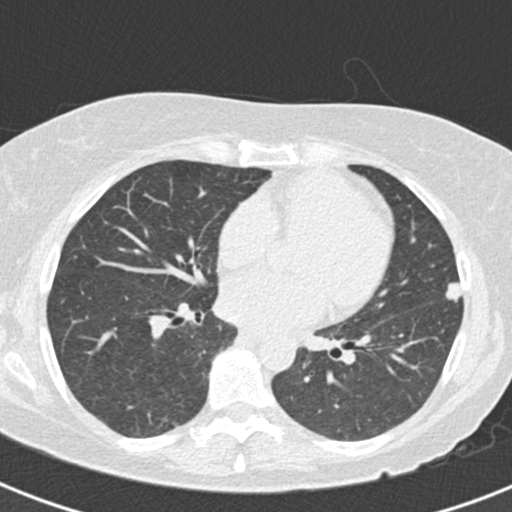
Axial slice 83 of 166 of a chest CT (slice 1 is the lowest), reconstructed with the B30f kernel at 120 kVp; 2.00 mm slice thickness and 290 mm image width.
Pulmonary nodule outlined by all four readers; box left=445, top=282, right=463, bottom=304 (the union of the readers' outlines on this slice); the four outlines give a longest diameter on this slice between 11.8 and 12.6 mm. Ratings across the readers, for the whole nodule: texture from 4/5 to 5/5 (solid) across the four readers; margin from 4/5 to 5/5 (circumscribed) across the four readers; sphericity from 4/5 to 5/5 (round) across the four readers; calcification absent, all four readers agreeing; internal structure soft tissue from all four readers; subtlety rated between 4 and 5 out of 5 by the four readers; malignancy likelihood from 3/5 to 4/5 across the four readers. Scale key (1–5): texture non-solid→solid, margin indistinct→circumscribed, sphericity linear→round, subtlety extremely subtle→obvious, malignancy likelihood highly unlikely→highly suspicious of cancer. Box edges are in pixels from the top-left corner of the image.